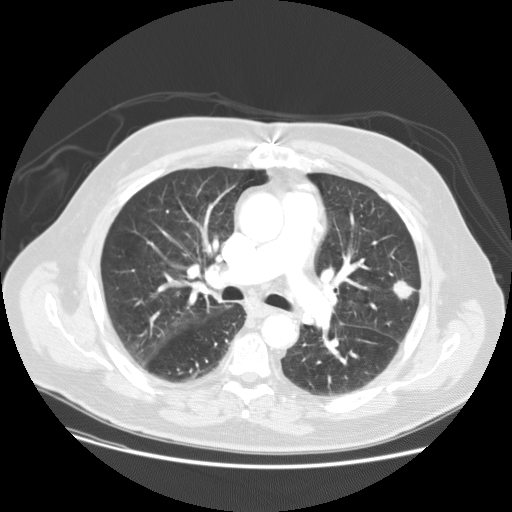
Chest CT, axial plane, 120 kVp, kernel STANDARD. Slice 87/133 from the bottom of the scan; thickness 2.50 mm; image width 400 mm.
Pulmonary nodule, outlined by all four readers. Box on this slice left=392, top=278, right=416, bottom=301, the union of the readers' outlines on this slice; longest diameter on this slice 16.6–19.3 mm across the four outlines. The readers' ratings, as ranges where they differ, for the whole nodule: texture 5/5 (solid), all four readers agreeing; margin from 4/5 to 5/5 (circumscribed) across the four readers; sphericity from 3/5 (ovoid) to 5/5 (round) across the four readers; calcification absent, all four readers agreeing; internal structure soft tissue, all four readers agreeing; subtlety rated between 3 and 5 out of 5 by the four readers; malignancy likelihood rated between 2 and 5 out of 5 by the four readers. Scale key (1–5): texture non-solid→solid, margin indistinct→circumscribed, sphericity linear→round, subtlety extremely subtle→obvious, malignancy likelihood highly unlikely→highly suspicious of cancer. Box edges are in pixels from the top-left corner of the image.